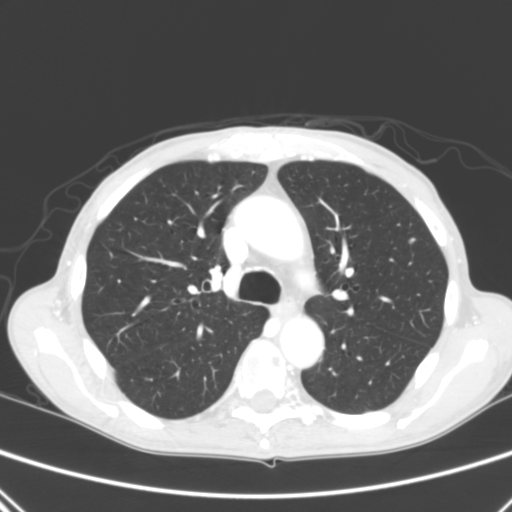
Slice 194/290 of a chest CT, counting up from the lowest; image width 327 mm, slice thickness 2.00 mm. Pulmonary nodule outlined by one of the four readers; box left=408, top=237, right=415, bottom=243 (that reader's outline on this slice); longest diameter on this slice 5.5 mm. Ratings by that reader, for the whole nodule: texture 5/5 (solid); margin 5/5 (circumscribed); sphericity 3/5 (ovoid); calcification absent; internal structure soft tissue; subtlety 3/5; malignancy likelihood 2/5. Scale key (1–5): texture non-solid→solid, margin indistinct→circumscribed, sphericity linear→round, subtlety extremely subtle→obvious, malignancy likelihood highly unlikely→highly suspicious of cancer. Box edges are in pixels from the top-left corner of the image.
Tube voltage 120 kVp; convolution kernel B.